One axial slice (93 of 214, counting up from the lowest) of a chest CT acquired at 120 kVp with the LUNG kernel; the image is 420 mm wide and the slice is 1.25 mm thick.
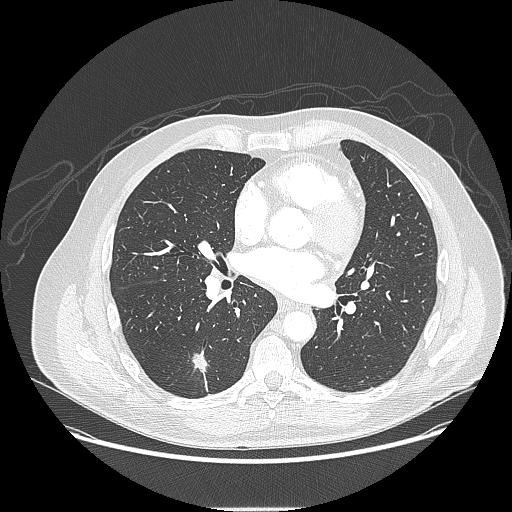
Pulmonary nodule outlined by all four readers, three of them on this slice; box left=190, top=350, right=208, bottom=373 (the union of the readers' outlines on this slice); the three outlines give a longest diameter on this slice between 17.3 and 19.4 mm. The readers' ratings, as ranges where they differ, for the whole nodule: texture from 4/5 to 5/5 (solid) across the four readers; margin from 1/5 (indistinct) to 4/5 across the four readers; sphericity from 2/5 to 3/5 (ovoid) across the four readers; calcification absent, all four readers agreeing; internal structure soft tissue, all four readers agreeing; subtlety from 4/5 to 5/5 across the four readers; malignancy likelihood rated between 3 and 4 out of 5 by the four readers. Scale key (1–5): texture non-solid→solid, margin indistinct→circumscribed, sphericity linear→round, subtlety extremely subtle→obvious, malignancy likelihood highly unlikely→highly suspicious of cancer. Box edges are in pixels from the top-left corner of the image.